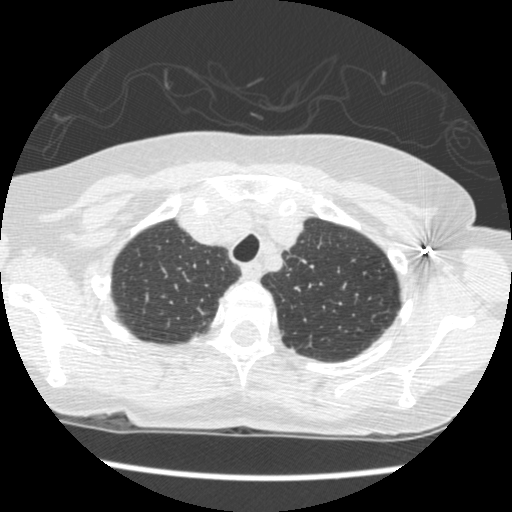
This is axial slice 394 of 461 (slice 1 is the lowest) of a chest CT; the image is 300 mm wide and the slice is 1.25 mm thick. Pulmonary nodule outlined by all four readers, two of them on this slice; box left=291, top=347, right=295, bottom=351 (the union of the readers' outlines on this slice); median longest diameter on this slice 2.6 mm (readers' outlines 2.6 mm). Median ratings and the readers' spread, for the whole nodule: texture 5/5 (solid), all four readers agreeing; margin 4.5/5 at the median of four readers, spread 4/5 to 5/5 (circumscribed); sphericity 4.5/5 at the median of four readers, spread 3/5 (ovoid) to 5/5 (round); calcification absent from all four readers; internal structure soft tissue from all four readers; median subtlety 3/5 (readers ranged 3–4); median malignancy likelihood 2/5 (readers ranged 1–4). Scale key (1–5): texture non-solid→solid, margin indistinct→circumscribed, sphericity linear→round, subtlety extremely subtle→obvious, malignancy likelihood highly unlikely→highly suspicious of cancer. Box edges are in pixels from the top-left corner of the image.
Tube voltage 120 kVp; convolution kernel STANDARD.